Chest CT, axial plane, 120 kVp, kernel STANDARD. Slice 76/241 from the bottom of the scan; thickness 1.25 mm; image width 421 mm.
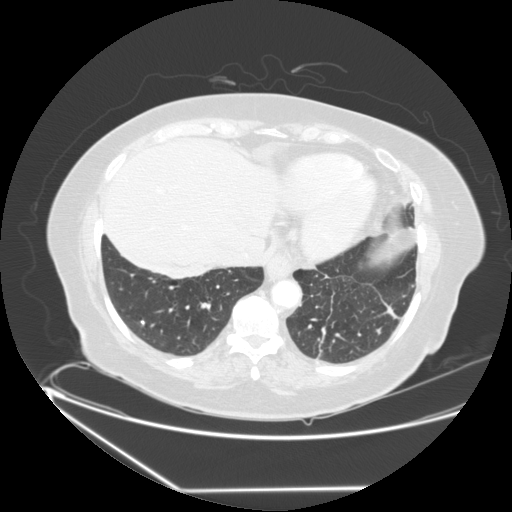
Pulmonary nodule outlined by all four readers; box left=137, top=320, right=146, bottom=327 (the union of the readers' outlines on this slice); longest diameter on this slice 5.5 mm on average over the four outlines (4.1–7.1 mm). The readers' prevailing ratings and who disagreed, for the whole nodule: texture 5/5 (solid), all four readers agreeing; margin 5/5 (circumscribed), all four readers agreeing; sphericity split among the readers: 2/5 (one), 3/5 (ovoid) (one), 4/5 (one), 5/5 (round) (one); calcification solid calcification by three of four readers, absent (one); internal structure soft tissue, all four readers agreeing; subtlety 2/5 by two of four readers; the rest gave 3/5 (one), 5/5 (one); malignancy likelihood 1/5 by three of four readers; the rest gave 2/5 (one). Scale key (1–5): texture non-solid→solid, margin indistinct→circumscribed, sphericity linear→round, subtlety extremely subtle→obvious, malignancy likelihood highly unlikely→highly suspicious of cancer. Box edges are in pixels from the top-left corner of the image.